Axial chest CT slice 276 of 557 (counted from the lowest slice); tube voltage 120 kVp, convolution kernel STANDARD; slices 1.25 mm thick, image width 360 mm.
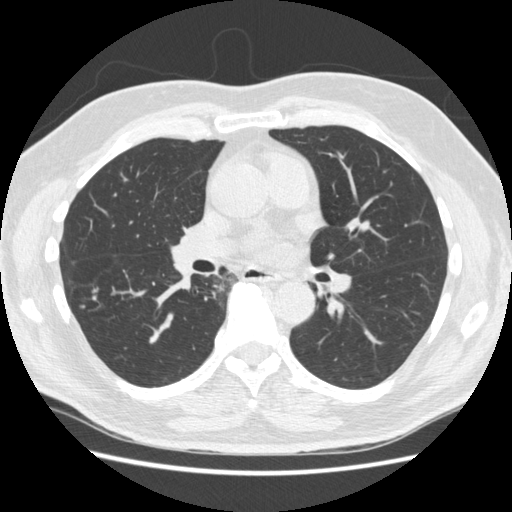
Pulmonary nodule at left=79, top=304, right=86, bottom=309 (box = the union of the readers' outlines on this slice), outlined by two of the four readers; longest diameter on this slice 4.9 mm on average over the two outlines (4.4–5.4 mm). The readers' prevailing ratings and who disagreed, for the whole nodule: texture 5/5 (solid) from both readers; margin 5/5 (circumscribed) from both readers; sphericity split among the readers: 4/5 (one), 5/5 (round) (one); calcification absent from both readers; internal structure soft tissue, both readers agreeing; subtlety split among the readers: 1/5 (one), 4/5 (one); malignancy likelihood split among the readers: 2/5 (one), 3/5 (one). Scale key (1–5): texture non-solid→solid, margin indistinct→circumscribed, sphericity linear→round, subtlety extremely subtle→obvious, malignancy likelihood highly unlikely→highly suspicious of cancer. Box edges are in pixels from the top-left corner of the image.